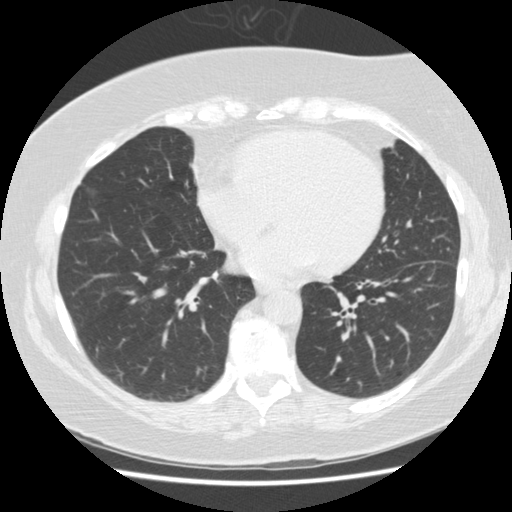
This is axial slice 52 of 140 (slice 1 is the lowest) of a chest CT; the image is 340 mm wide and the slice is 2.50 mm thick. No nodule 3 mm or larger was outlined here by any reader.
Acquired at 120 kVp and reconstructed with the STANDARD kernel.